Chest CT, axial plane, 120 kVp, kernel D. Slice 58/300 from the bottom of the scan; thickness 1.00 mm; image width 311 mm.
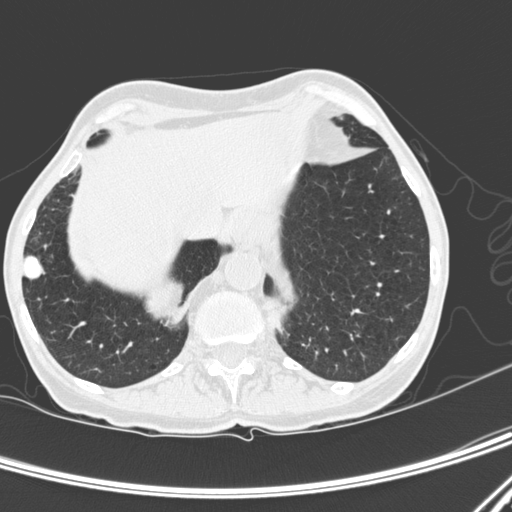
Pulmonary nodule at left=22, top=255, right=44, bottom=281 (box = the union of the readers' outlines on this slice), outlined by all four readers; median longest diameter on this slice 15.7 mm (readers' outlines 14.9–16.5 mm). Ratings, median across the readers with their spread, for the whole nodule: texture 5/5 (solid) from all four readers; margin 5/5 (circumscribed), all four readers agreeing; sphericity 4/5 at the median of four readers, spread 4/5 to 5/5 (round); calcification: solid calcification (three), absent (one); internal structure soft tissue, all four readers agreeing; subtlety 5/5, all four readers agreeing; malignancy likelihood 1/5 at the median of four readers, spread 1–4. Scale key (1–5): texture non-solid→solid, margin indistinct→circumscribed, sphericity linear→round, subtlety extremely subtle→obvious, malignancy likelihood highly unlikely→highly suspicious of cancer. Box edges are in pixels from the top-left corner of the image.